One axial slice (59 of 102, counting up from the lowest) of a chest CT acquired at 135 kVp with the FC01 kernel; the image is 414 mm wide and the slice is 3.00 mm thick.
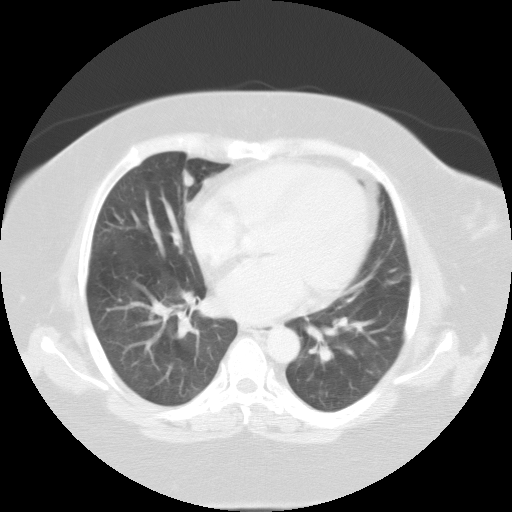
Pulmonary nodule, outlined by all four readers. Box on this slice left=182, top=169, right=195, bottom=187, the union of the readers' outlines on this slice; median longest diameter on this slice 14.9 mm (readers' outlines 13.8–15.3 mm). Median ratings and the readers' spread, for the whole nodule: median texture 3.5/5 (readers ranged 3/5 (part-solid) to 5/5 (solid)); margin 3.5/5 at the median of four readers, spread 2/5 to 5/5 (circumscribed); median sphericity 3/5 (ovoid) (readers ranged 2/5 to 3/5 (ovoid)); calcification absent from all four readers; internal structure soft tissue from all four readers; median subtlety 4/5 (readers ranged 3–5); median malignancy likelihood 3.5/5 (readers ranged 1–4). Scale key (1–5): texture non-solid→solid, margin indistinct→circumscribed, sphericity linear→round, subtlety extremely subtle→obvious, malignancy likelihood highly unlikely→highly suspicious of cancer. Box edges are in pixels from the top-left corner of the image.